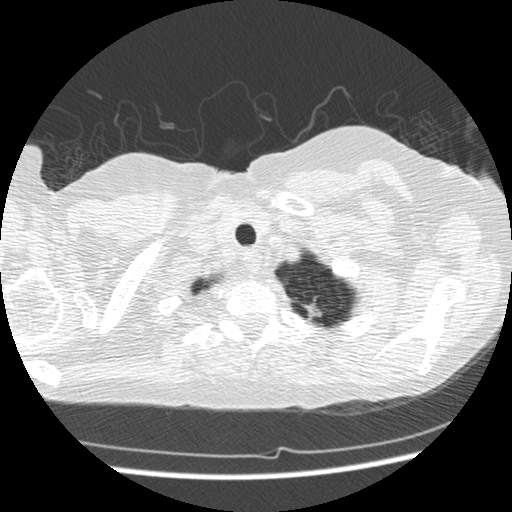
One axial slice (446 of 477, counting up from the lowest) of a chest CT acquired at 120 kVp with the STANDARD kernel; the image is 320 mm wide and the slice is 1.25 mm thick.
Pulmonary nodule, outlined by one of the four readers. Box on this slice left=301, top=295, right=322, bottom=320, that reader's outline on this slice; longest diameter on this slice 17.1 mm. That reader's ratings, for the whole nodule: texture 5/5 (solid); margin 5/5 (circumscribed); sphericity 5/5 (round); calcification solid calcification; internal structure soft tissue; subtlety 5/5; malignancy likelihood 1/5. Scale key (1–5): texture non-solid→solid, margin indistinct→circumscribed, sphericity linear→round, subtlety extremely subtle→obvious, malignancy likelihood highly unlikely→highly suspicious of cancer. Box edges are in pixels from the top-left corner of the image.